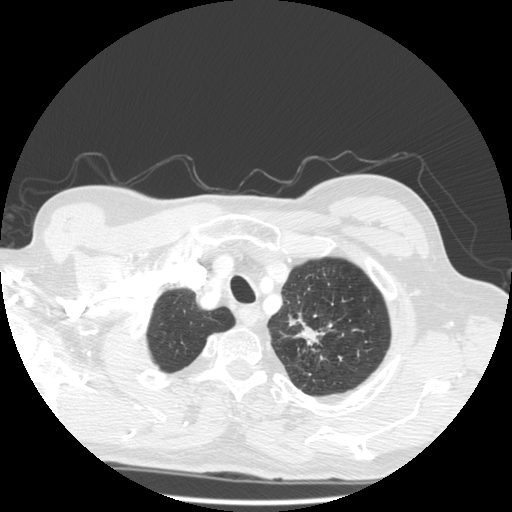
Slice 452/501 of a chest CT, counting up from the lowest; image width 360 mm, slice thickness 1.25 mm. Pulmonary nodule, outlined by three of the four readers. Box on this slice left=288, top=312, right=326, bottom=346, the union of the readers' outlines on this slice; median longest diameter on this slice 20.6 mm (readers' outlines 19.3–29.9 mm). Ratings, median across the readers with their spread, for the whole nodule: texture 5/5 (solid) at the median of three readers, spread 4/5 to 5/5 (solid); median margin 3/5 (readers ranged 1/5 (indistinct) to 5/5 (circumscribed)); median sphericity 3/5 (ovoid) (readers ranged 2/5 to 5/5 (round)); calcification absent, all three readers agreeing; internal structure soft tissue from all three readers; subtlety 5/5 from all three readers; malignancy likelihood 5/5 at the median of three readers, spread 4–5. Scale key (1–5): texture non-solid→solid, margin indistinct→circumscribed, sphericity linear→round, subtlety extremely subtle→obvious, malignancy likelihood highly unlikely→highly suspicious of cancer. Box edges are in pixels from the top-left corner of the image.
Tube voltage 140 kVp; convolution kernel STANDARD.